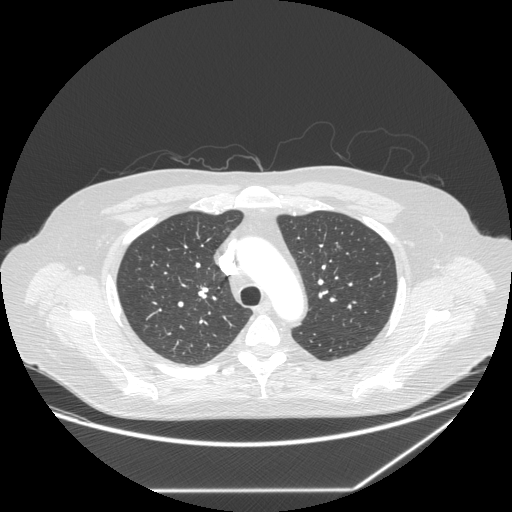
Axial slice 191 of 258 of a chest CT (slice 1 is the lowest), reconstructed with the STANDARD kernel at 120 kVp; 1.25 mm slice thickness and 440 mm image width.
Pulmonary nodule, outlined by one of the four readers. Box on this slice left=336, top=245, right=342, bottom=249, that reader's outline on this slice; longest diameter on this slice 6.2 mm. Ratings by that reader, for the whole nodule: texture 5/5 (solid); margin 5/5 (circumscribed); sphericity 5/5 (round); calcification absent; internal structure soft tissue; subtlety 3/5; malignancy likelihood 2/5. Scale key (1–5): texture non-solid→solid, margin indistinct→circumscribed, sphericity linear→round, subtlety extremely subtle→obvious, malignancy likelihood highly unlikely→highly suspicious of cancer. Box edges are in pixels from the top-left corner of the image.